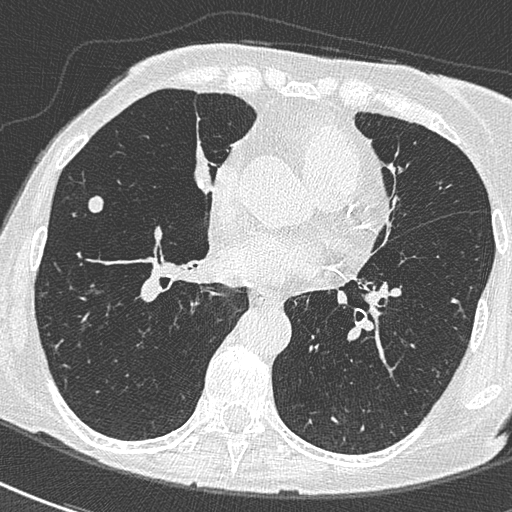
One axial slice (287 of 588, counting up from the lowest) of a chest CT acquired at 120 kVp with the B50f kernel; the image is 263 mm wide and the slice is 0.60 mm thick.
Pulmonary nodule, outlined by all four readers. Box on this slice left=87, top=194, right=104, bottom=214, the union of the readers' outlines on this slice; longest diameter on this slice 10.0 mm on average over the four outlines (9.4–11.0 mm). The readers' prevailing ratings and who disagreed, for the whole nodule: texture 5/5 (solid) from all four readers; margin 5/5 (circumscribed) by three of four readers; the rest gave 4/5 (one); sphericity 3/5 (ovoid) by two of four readers; the rest gave 4/5 (one), 5/5 (round) (one); calcification absent from all four readers; internal structure soft tissue from all four readers; most readers (three of four) put subtlety at 5/5, others 4/5 (one); most readers (three of four) put malignancy likelihood at 3/5, others 2/5 (one). Scale key (1–5): texture non-solid→solid, margin indistinct→circumscribed, sphericity linear→round, subtlety extremely subtle→obvious, malignancy likelihood highly unlikely→highly suspicious of cancer. Box edges are in pixels from the top-left corner of the image.